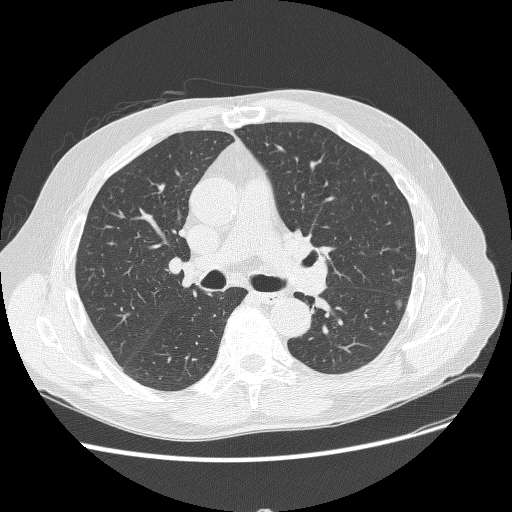
Axial chest CT slice 166 of 268 (counted from the lowest slice); 1.25 mm thick, image width 380 mm. Pulmonary nodule outlined by all four readers; box left=394, top=299, right=402, bottom=310 (the union of the readers' outlines on this slice); the four outlines give a longest diameter on this slice between 7.0 and 8.5 mm. Ratings across the readers, for the whole nodule: texture from 1/5 (non-solid) to 3/5 (part-solid) across the four readers; margin from 1/5 (indistinct) to 5/5 (circumscribed) across the four readers; sphericity from 3/5 (ovoid) to 4/5 across the four readers; calcification absent, all four readers agreeing; internal structure soft tissue from all four readers; subtlety rated between 3 and 4 out of 5 by the four readers; malignancy likelihood from 3/5 to 4/5 across the four readers. Scale key (1–5): texture non-solid→solid, margin indistinct→circumscribed, sphericity linear→round, subtlety extremely subtle→obvious, malignancy likelihood highly unlikely→highly suspicious of cancer. Box edges are in pixels from the top-left corner of the image.
Tube voltage 120 kVp; convolution kernel BONE.